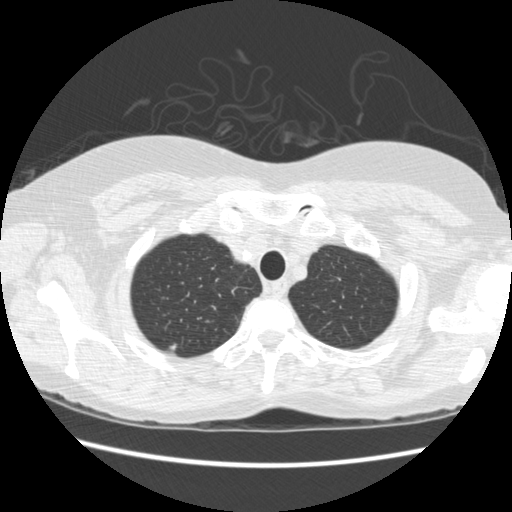
Slice 424/477 of a chest CT, counting up from the lowest; image width 340 mm, slice thickness 1.25 mm. Pulmonary nodule at left=169, top=342, right=177, bottom=351 (box = that reader's outline on this slice), outlined by one of the four readers; longest diameter on this slice 8.0 mm. That reader's ratings, for the whole nodule: texture 5/5 (solid); margin 4/5; sphericity 3/5 (ovoid); calcification absent; internal structure soft tissue; subtlety 4/5; malignancy likelihood 3/5. Scale key (1–5): texture non-solid→solid, margin indistinct→circumscribed, sphericity linear→round, subtlety extremely subtle→obvious, malignancy likelihood highly unlikely→highly suspicious of cancer. Box edges are in pixels from the top-left corner of the image.
Acquired at 120 kVp and reconstructed with the STANDARD kernel.